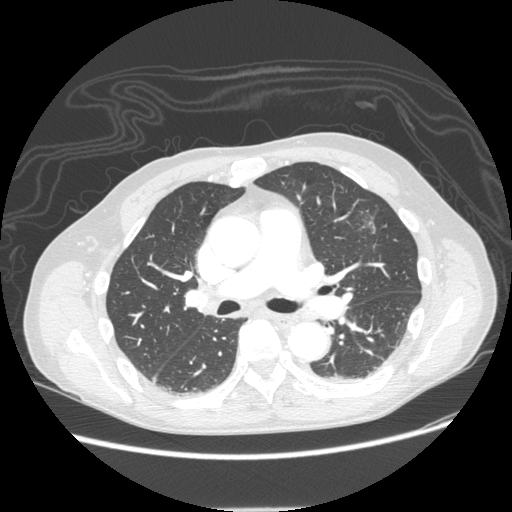
Axial chest CT slice 128 of 232 (counted from the lowest slice); tube voltage 120 kVp, convolution kernel STANDARD; slices 1.25 mm thick, image width 380 mm.
Pulmonary nodule outlined by one of the four readers; box left=363, top=211, right=375, bottom=233 (that reader's outline on this slice); longest diameter on this slice 18.3 mm. Ratings by that reader, for the whole nodule: texture 1/5 (non-solid); margin 1/5 (indistinct); sphericity 4/5; calcification absent; internal structure soft tissue; subtlety 2/5; malignancy likelihood 2/5. Scale key (1–5): texture non-solid→solid, margin indistinct→circumscribed, sphericity linear→round, subtlety extremely subtle→obvious, malignancy likelihood highly unlikely→highly suspicious of cancer. Box edges are in pixels from the top-left corner of the image.